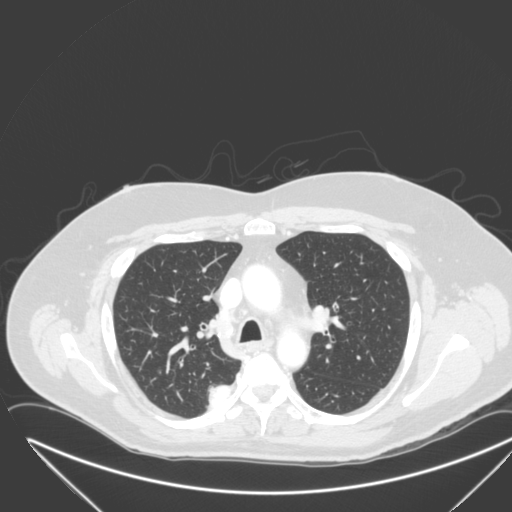
Axial chest CT slice 217 of 315 (counted from the lowest slice); 2.00 mm thick, image width 425 mm. Pulmonary nodule outlined by one of the four readers; box left=208, top=386, right=228, bottom=410 (that reader's outline on this slice); longest diameter on this slice 25.4 mm. That reader's ratings, for the whole nodule: texture 5/5 (solid); margin 4/5; sphericity 2/5; calcification absent; internal structure soft tissue; subtlety 5/5; malignancy likelihood 4/5. Scale key (1–5): texture non-solid→solid, margin indistinct→circumscribed, sphericity linear→round, subtlety extremely subtle→obvious, malignancy likelihood highly unlikely→highly suspicious of cancer. Box edges are in pixels from the top-left corner of the image.
Scan settings: 120 kVp, B reconstruction kernel.